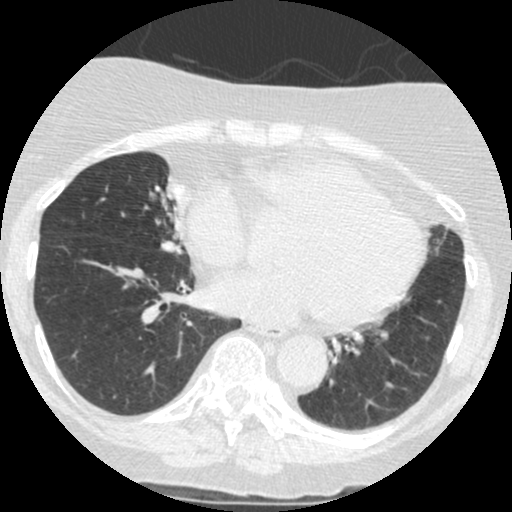
Axial chest CT slice 154 of 426 (counted from the lowest slice); tube voltage 120 kVp, convolution kernel STANDARD; slices 1.25 mm thick, image width 280 mm.
Pulmonary nodule at left=161, top=240, right=183, bottom=255 (box = that reader's outline on this slice), outlined by one of the four readers; longest diameter on this slice 13.0 mm. That reader's ratings, for the whole nodule: texture 5/5 (solid); margin 4/5; sphericity 4/5; calcification non-central calcification; internal structure soft tissue; subtlety 4/5; malignancy likelihood 2/5. Scale key (1–5): texture non-solid→solid, margin indistinct→circumscribed, sphericity linear→round, subtlety extremely subtle→obvious, malignancy likelihood highly unlikely→highly suspicious of cancer. Box edges are in pixels from the top-left corner of the image.